Axial chest CT slice 102 of 433 (counted from the lowest slice); tube voltage 120 kVp, convolution kernel STANDARD; slices 1.25 mm thick, image width 280 mm.
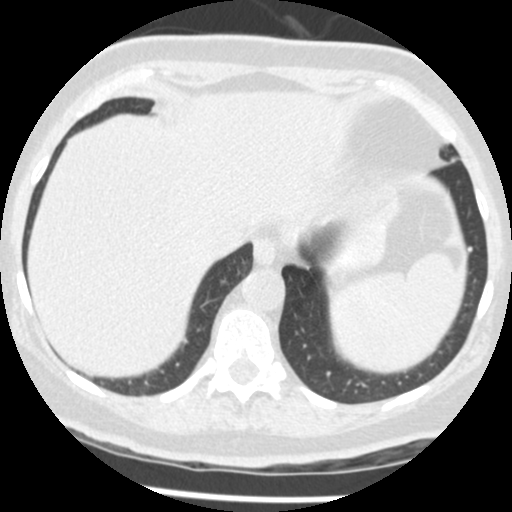
Pulmonary nodule at left=467, top=246, right=473, bottom=252 (box = the union of the readers' outlines on this slice), outlined by two of the four readers; median longest diameter on this slice 3.7 mm (readers' outlines 3.7 mm). Median ratings and the readers' spread, for the whole nodule: texture 5/5 (solid) from both readers; margin 5/5 (circumscribed) from both readers; sphericity 5/5 (round) from both readers; calcification solid calcification from both readers; internal structure soft tissue, both readers agreeing; subtlety 5/5 from both readers; malignancy likelihood 1/5, both readers agreeing. Scale key (1–5): texture non-solid→solid, margin indistinct→circumscribed, sphericity linear→round, subtlety extremely subtle→obvious, malignancy likelihood highly unlikely→highly suspicious of cancer. Box edges are in pixels from the top-left corner of the image.